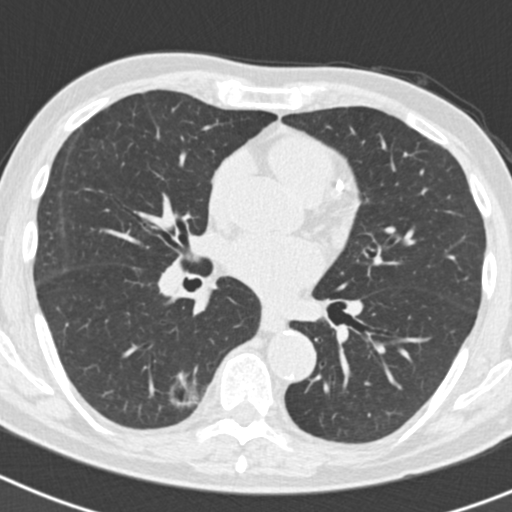
One axial slice (99 of 186, counting up from the lowest) of a chest CT acquired at 120 kVp with the B30f kernel; the image is 300 mm wide and the slice is 2.00 mm thick.
Pulmonary nodule, outlined by one of the four readers. Box on this slice left=168, top=365, right=202, bottom=410, that reader's outline on this slice; longest diameter on this slice 29.1 mm. That reader's ratings, for the whole nodule: texture 1/5 (non-solid); margin 2/5; sphericity 4/5; calcification absent; internal structure soft tissue; subtlety 5/5; malignancy likelihood 3/5. Scale key (1–5): texture non-solid→solid, margin indistinct→circumscribed, sphericity linear→round, subtlety extremely subtle→obvious, malignancy likelihood highly unlikely→highly suspicious of cancer. Box edges are in pixels from the top-left corner of the image.